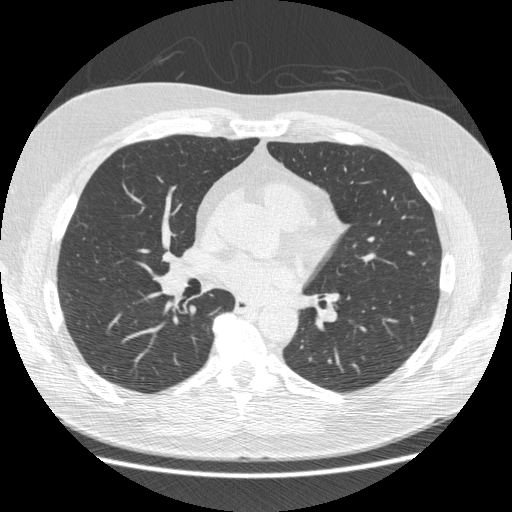
Axial chest CT slice 288 of 538 (counted from the lowest slice); tube voltage 120 kVp, convolution kernel STANDARD; slices 1.25 mm thick, image width 380 mm.
None of the four readers outlined a nodule of 3 mm or more on this slice.